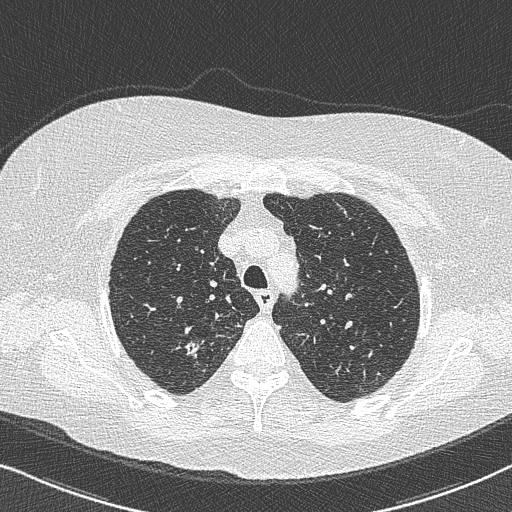
This is axial slice 572 of 733 (slice 1 is the lowest) of a chest CT; the image is 326 mm wide and the slice is 0.60 mm thick. Pulmonary nodule outlined by all four readers, three of them on this slice; box left=181, top=341, right=202, bottom=360 (the union of the readers' outlines on this slice); median longest diameter on this slice 7.8 mm (readers' outlines 7.5–14.9 mm). Ratings, median across the readers with their spread, for the whole nodule: texture 5/5 (solid) at the median of four readers, spread 4/5 to 5/5 (solid); margin 3/5 at the median of four readers, spread 1/5 (indistinct) to 4/5; median sphericity 3/5 (ovoid) (readers ranged 2/5 to 5/5 (round)); calcification absent, all four readers agreeing; internal structure soft tissue, all four readers agreeing; median subtlety 5/5 (readers ranged 4–5); median malignancy likelihood 4/5 (readers ranged 4–5). Scale key (1–5): texture non-solid→solid, margin indistinct→circumscribed, sphericity linear→round, subtlety extremely subtle→obvious, malignancy likelihood highly unlikely→highly suspicious of cancer. Box edges are in pixels from the top-left corner of the image.
Scan settings: 120 kVp, B50f reconstruction kernel.